Axial chest CT slice 57 of 102 (counted from the lowest slice); tube voltage 135 kVp, convolution kernel FC01; slices 3.00 mm thick, image width 414 mm.
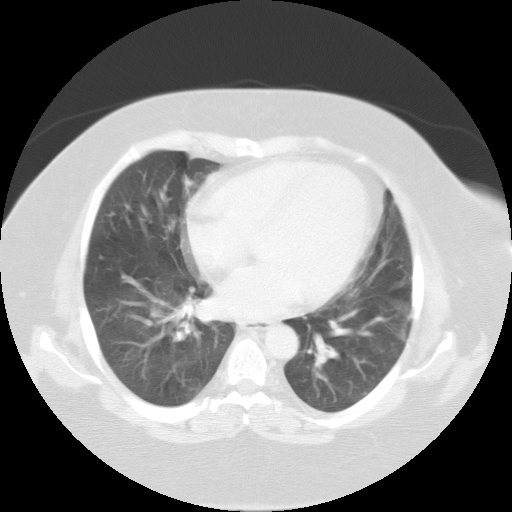
Pulmonary nodule at left=183, top=175, right=195, bottom=192 (box = the union of the readers' outlines on this slice), outlined by all four readers, three of them on this slice; longest diameter on this slice 10.3 mm on average over the three outlines (8.7–13.0 mm). Ratings, by the readers' most common answer with dissent counted, for the whole nodule: texture 3/5 (part-solid) by two of four readers; the rest gave 4/5 (one), 5/5 (solid) (one); margin split among the readers: 2/5 (one), 3/5 (one), 4/5 (one), 5/5 (circumscribed) (one); most readers (three of four) put sphericity at 3/5 (ovoid), others 2/5 (one); calcification absent from all four readers; internal structure soft tissue from all four readers; subtlety split among the readers: 3/5 (two), 5/5 (two); malignancy likelihood 4/5 by two of four readers; the rest gave 1/5 (one), 3/5 (one). Scale key (1–5): texture non-solid→solid, margin indistinct→circumscribed, sphericity linear→round, subtlety extremely subtle→obvious, malignancy likelihood highly unlikely→highly suspicious of cancer. Box edges are in pixels from the top-left corner of the image.